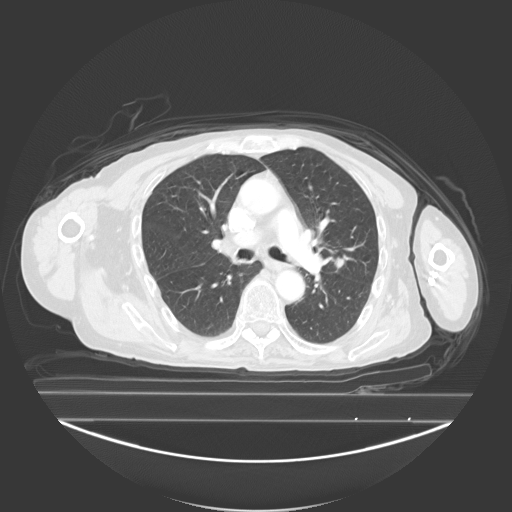
Axial chest CT slice 160 of 278 (counted from the lowest slice); tube voltage 130 kVp, convolution kernel B40s; slices 3.00 mm thick, image width 500 mm.
Pulmonary nodule outlined by three of the four readers; box left=334, top=257, right=345, bottom=269 (the union of the readers' outlines on this slice); longest diameter on this slice 11.8 mm on average over the three outlines (11.4–12.2 mm). The readers' prevailing ratings and who disagreed, for the whole nodule: texture 5/5 (solid) by two of three readers; the rest gave 4/5 (one); margin 4/5 from all three readers; most readers (two of three) put sphericity at 5/5 (round), others 4/5 (one); calcification absent from all three readers; internal structure soft tissue from all three readers; subtlety split among the readers: 3/5 (one), 4/5 (one), 5/5 (one); malignancy likelihood split among the readers: 2/5 (one), 3/5 (one), 4/5 (one). Scale key (1–5): texture non-solid→solid, margin indistinct→circumscribed, sphericity linear→round, subtlety extremely subtle→obvious, malignancy likelihood highly unlikely→highly suspicious of cancer. Box edges are in pixels from the top-left corner of the image.